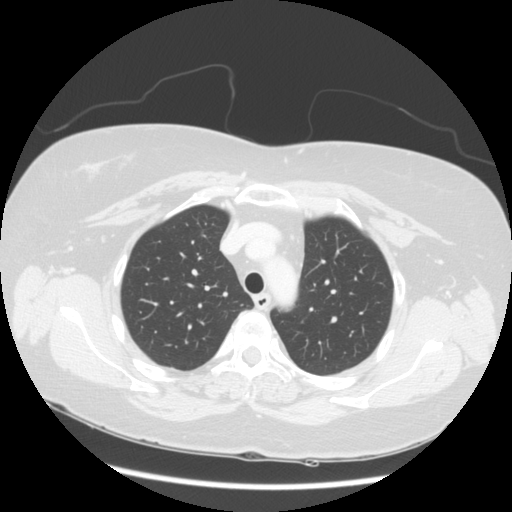
Axial chest CT slice 96 of 123 (counted from the lowest slice); tube voltage 140 kVp, convolution kernel STANDARD; slices 2.50 mm thick, image width 360 mm.
No nodule of 3 mm or larger was outlined by any of the four readers on this slice.